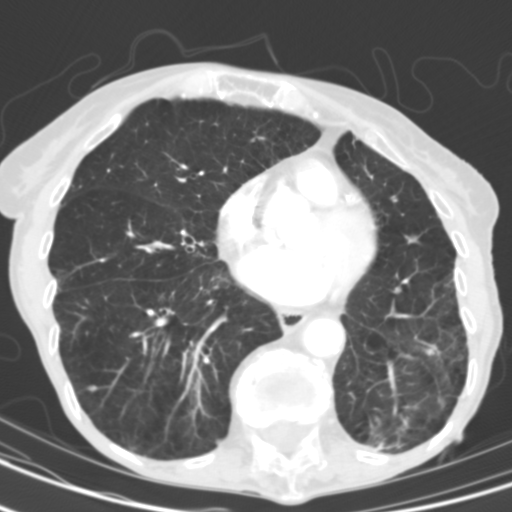
This is axial slice 41 of 104 (slice 1 is the lowest) of a chest CT; the image is 272 mm wide and the slice is 3.00 mm thick. Pulmonary nodule at left=87, top=385, right=98, bottom=392 (box = that reader's outline on this slice), outlined by one of the four readers; longest diameter on this slice 6.1 mm. Ratings by that reader, for the whole nodule: texture 5/5 (solid); margin 3/5; sphericity 1/5 (linear); calcification absent; internal structure soft tissue; subtlety 2/5; malignancy likelihood 1/5. Scale key (1–5): texture non-solid→solid, margin indistinct→circumscribed, sphericity linear→round, subtlety extremely subtle→obvious, malignancy likelihood highly unlikely→highly suspicious of cancer. Box edges are in pixels from the top-left corner of the image.
Scan settings: 130 kVp, B31s reconstruction kernel.